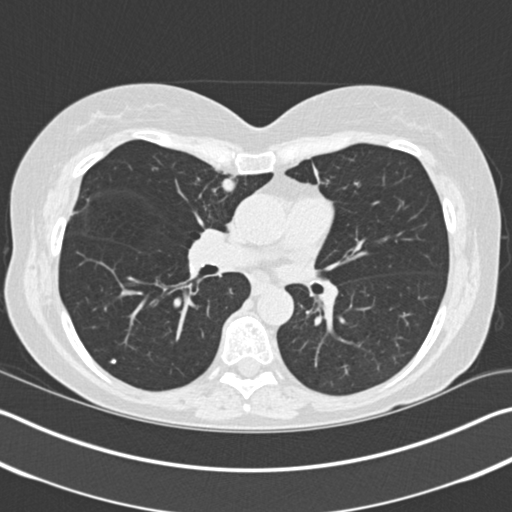
Slice 99/183 of a chest CT, counting up from the lowest; image width 340 mm, slice thickness 2.00 mm. Two pulmonary nodules are outlined on this slice; from the image's left to its right: (1) Pulmonary nodule outlined by three of the four readers; box left=109, top=359, right=116, bottom=365 (the union of the readers' outlines on this slice); the three outlines give a longest diameter on this slice between 3.0 and 4.8 mm. The readers' ratings, as ranges where they differ, for the whole nodule: texture 5/5 (solid) from all three readers; margin 5/5 (circumscribed), all three readers agreeing; sphericity 5/5 (round), all three readers agreeing; calcification: solid calcification (two), absent (one); internal structure soft tissue from all three readers; subtlety rated between 4 and 5 out of 5 by the three readers; malignancy likelihood from 1/5 to 3/5 across the three readers. (2) Pulmonary nodule, outlined by all four readers. Box on this slice left=221, top=175, right=236, bottom=192, the union of the readers' outlines on this slice; the four outlines give a longest diameter on this slice between 8.6 and 13.2 mm. The readers' ratings, as ranges where they differ, for the whole nodule: texture 5/5 (solid) from all four readers; margin from 4/5 to 5/5 (circumscribed) across the four readers; sphericity from 3/5 (ovoid) to 4/5 across the four readers; calcification absent, all four readers agreeing; internal structure soft tissue, all four readers agreeing; subtlety from 4/5 to 5/5 across the four readers; malignancy likelihood from 3/5 to 5/5 across the four readers. Scale key (1–5): texture non-solid→solid, margin indistinct→circumscribed, sphericity linear→round, subtlety extremely subtle→obvious, malignancy likelihood highly unlikely→highly suspicious of cancer. Box edges are in pixels from the top-left corner of the image.
Tube voltage 120 kVp; convolution kernel B30f.